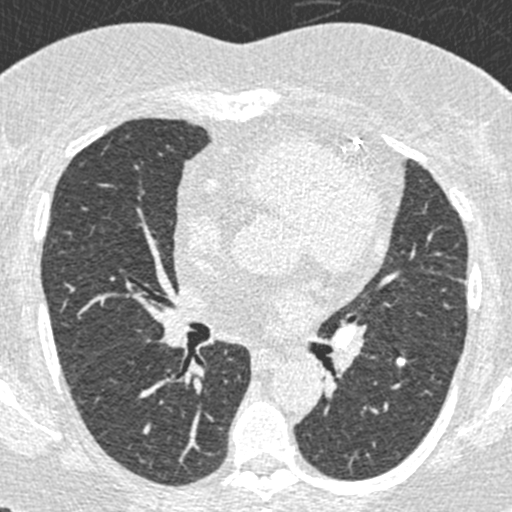
Axial slice 262 of 423 of a chest CT (slice 1 is the lowest), reconstructed with the B30f kernel at 120 kVp; 0.75 mm slice thickness and 266 mm image width.
Pulmonary nodule outlined by all four readers; box left=395, top=357, right=406, bottom=366 (the union of the readers' outlines on this slice); longest diameter on this slice 5.2 mm on average over the four outlines (4.4–5.9 mm). Ratings, by the readers' most common answer with dissent counted, for the whole nodule: texture 5/5 (solid), all four readers agreeing; margin 5/5 (circumscribed) from all four readers; sphericity 3/5 (ovoid) by two of four readers; the rest gave 4/5 (one), 5/5 (round) (one); calcification solid calcification, all four readers agreeing; internal structure soft tissue, all four readers agreeing; subtlety 5/5 by three of four readers; the rest gave 4/5 (one); malignancy likelihood 1/5 from all four readers. Scale key (1–5): texture non-solid→solid, margin indistinct→circumscribed, sphericity linear→round, subtlety extremely subtle→obvious, malignancy likelihood highly unlikely→highly suspicious of cancer. Box edges are in pixels from the top-left corner of the image.